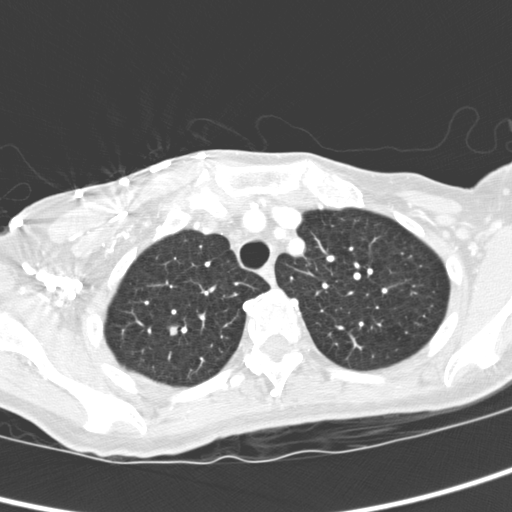
Axial chest CT slice 264 of 321 (counted from the lowest slice); tube voltage 120 kVp, convolution kernel D; slices 2.00 mm thick, image width 285 mm.
Pulmonary nodule outlined by all four readers; box left=168, top=326, right=179, bottom=337 (the union of the readers' outlines on this slice); longest diameter on this slice 3.6–7.0 mm across the four outlines. Ratings across the readers, for the whole nodule: texture 5/5 (solid), all four readers agreeing; margin from 4/5 to 5/5 (circumscribed) across the four readers; sphericity from 3/5 (ovoid) to 4/5 across the four readers; calcification absent from all four readers; internal structure soft tissue, all four readers agreeing; subtlety from 4/5 to 5/5 across the four readers; malignancy likelihood rated between 3 and 5 out of 5 by the four readers. Scale key (1–5): texture non-solid→solid, margin indistinct→circumscribed, sphericity linear→round, subtlety extremely subtle→obvious, malignancy likelihood highly unlikely→highly suspicious of cancer. Box edges are in pixels from the top-left corner of the image.